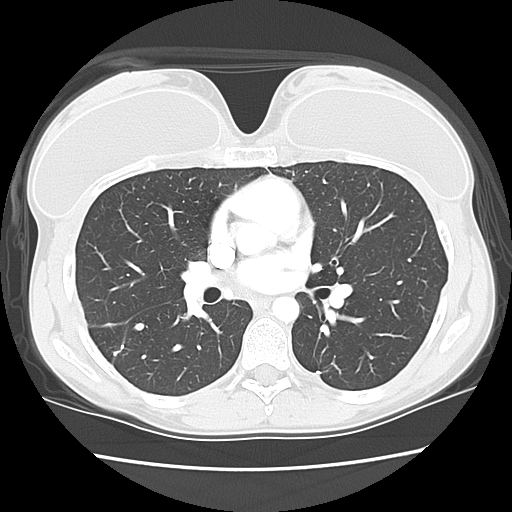
This is axial slice 76 of 129 (slice 1 is the lowest) of a chest CT; the image is 320 mm wide and the slice is 2.50 mm thick. Pulmonary nodule outlined by all four readers; box left=132, top=322, right=145, bottom=332 (the union of the readers' outlines on this slice); longest diameter on this slice 6.9 mm on average over the four outlines (5.4–8.1 mm). The readers' prevailing ratings and who disagreed, for the whole nodule: texture 5/5 (solid) from all four readers; margin 5/5 (circumscribed) by three of four readers; the rest gave 4/5 (one); sphericity split among the readers: 3/5 (ovoid) (two), 5/5 (round) (two); calcification solid calcification by two of four readers, laminated calcification (one), absent (one); internal structure soft tissue from all four readers; most readers (three of four) put subtlety at 5/5, others 4/5 (one); malignancy likelihood 1/5 by two of four readers; the rest gave 2/5 (one), 3/5 (one). Scale key (1–5): texture non-solid→solid, margin indistinct→circumscribed, sphericity linear→round, subtlety extremely subtle→obvious, malignancy likelihood highly unlikely→highly suspicious of cancer. Box edges are in pixels from the top-left corner of the image.
Tube voltage 120 kVp; convolution kernel LUNG.